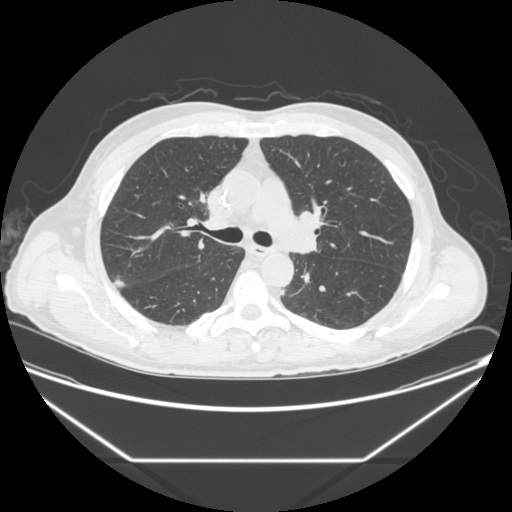
This is axial slice 142 of 251 (slice 1 is the lowest) of a chest CT; the image is 414 mm wide and the slice is 1.25 mm thick. Two pulmonary nodules on this slice, listed from the image's left to its right. (1) Pulmonary nodule outlined by all four readers; box left=112, top=279, right=127, bottom=289 (the union of the readers' outlines on this slice); the four outlines give a longest diameter on this slice between 9.0 and 11.6 mm. The readers' ratings, as ranges where they differ, for the whole nodule: texture 5/5 (solid) from all four readers; margin from 2/5 to 5/5 (circumscribed) across the four readers; sphericity from 3/5 (ovoid) to 4/5 across the four readers; calcification absent, all four readers agreeing; internal structure soft tissue from all four readers; subtlety 3–4/5 (the readers disagree); malignancy likelihood rated between 2 and 3 out of 5 by the four readers. (2) Pulmonary nodule, outlined by three of the four readers. Box on this slice left=281, top=290, right=286, bottom=295, the union of the readers' outlines on this slice; median longest diameter on this slice 4.7 mm (readers' outlines 4.6–5.2 mm). Median ratings and the readers' spread, for the whole nodule: texture 5/5 (solid) from all three readers; median margin 4/5 (readers ranged 4/5 to 5/5 (circumscribed)); sphericity 4/5 at the median of three readers, spread 3/5 (ovoid) to 5/5 (round); calcification absent, all three readers agreeing; internal structure soft tissue, all three readers agreeing; subtlety 2/5 at the median of three readers, spread 1–5; median malignancy likelihood 3/5 (readers ranged 2–3). Scale key (1–5): texture non-solid→solid, margin indistinct→circumscribed, sphericity linear→round, subtlety extremely subtle→obvious, malignancy likelihood highly unlikely→highly suspicious of cancer. Box edges are in pixels from the top-left corner of the image.
Acquired at 120 kVp and reconstructed with the STANDARD kernel.